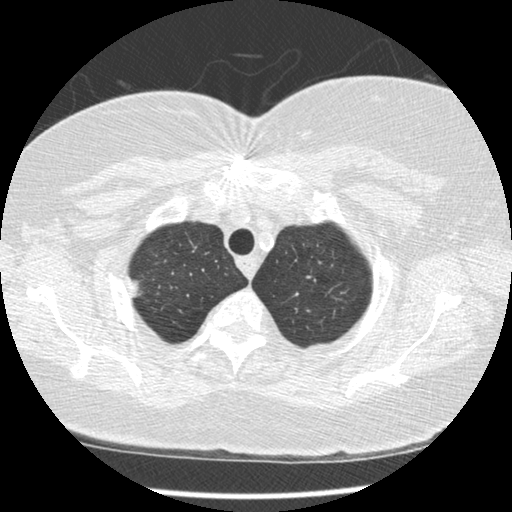
Chest CT, axial plane, 120 kVp, kernel STANDARD. Slice 320/375 from the bottom of the scan; thickness 1.25 mm; image width 320 mm.
Pulmonary nodule, outlined by all four readers, three of them on this slice. Box on this slice left=126, top=271, right=140, bottom=302, the union of the readers' outlines on this slice; longest diameter on this slice 12.7–19.7 mm across the three outlines. The readers' ratings, as ranges where they differ, for the whole nodule: texture from 4/5 to 5/5 (solid) across the four readers; margin from 3/5 to 5/5 (circumscribed) across the four readers; sphericity from 2/5 to 5/5 (round) across the four readers; calcification absent, all four readers agreeing; internal structure soft tissue, all four readers agreeing; subtlety 5/5 from all four readers; malignancy likelihood from 3/5 to 5/5 across the four readers. Scale key (1–5): texture non-solid→solid, margin indistinct→circumscribed, sphericity linear→round, subtlety extremely subtle→obvious, malignancy likelihood highly unlikely→highly suspicious of cancer. Box edges are in pixels from the top-left corner of the image.